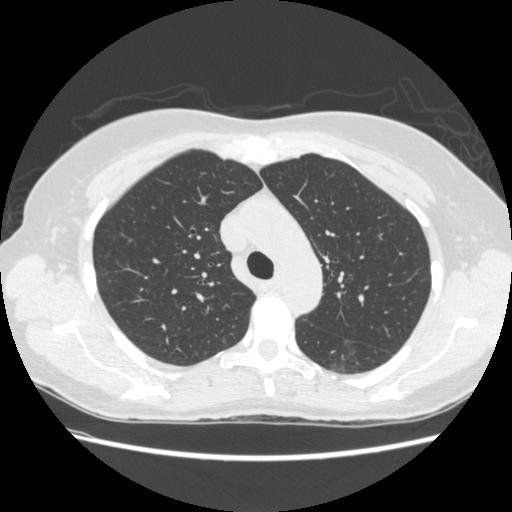
Axial slice 181 of 261 of a chest CT (slice 1 is the lowest), reconstructed with the STANDARD kernel at 120 kVp; 1.25 mm slice thickness and 349 mm image width.
Pulmonary nodule at left=329, top=339, right=358, bottom=374 (box = the union of the readers' outlines on this slice), outlined by two of the four readers; median longest diameter on this slice 22.0 mm (readers' outlines 18.2–25.9 mm). Ratings, median across the readers with their spread, for the whole nodule: texture 1.5/5 at the median of two readers, spread 1/5 (non-solid) to 2/5; median margin 1.5/5 (readers ranged 1/5 (indistinct) to 2/5); sphericity 4/5 at the median of two readers, spread 3/5 (ovoid) to 5/5 (round); calcification absent from both readers; internal structure soft tissue, both readers agreeing; subtlety 1.5/5 at the median of two readers, spread 1–2; median malignancy likelihood 4.5/5 (readers ranged 4–5). Scale key (1–5): texture non-solid→solid, margin indistinct→circumscribed, sphericity linear→round, subtlety extremely subtle→obvious, malignancy likelihood highly unlikely→highly suspicious of cancer. Box edges are in pixels from the top-left corner of the image.